Axial slice 39 of 120 of a chest CT (slice 1 is the lowest), reconstructed with the BONE kernel at 140 kVp; 2.50 mm slice thickness and 295 mm image width.
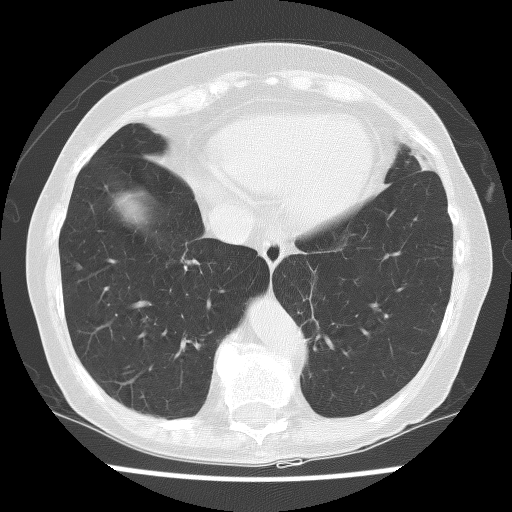
Pulmonary nodule, outlined by all four readers. Box on this slice left=75, top=262, right=83, bottom=271, the union of the readers' outlines on this slice; median longest diameter on this slice 4.5 mm (readers' outlines 2.9–5.5 mm). Ratings, median across the readers with their spread, for the whole nodule: texture 5/5 (solid) at the median of four readers, spread 1/5 (non-solid) to 5/5 (solid); median margin 3.5/5 (readers ranged 3/5 to 5/5 (circumscribed)); median sphericity 3/5 (ovoid) (readers ranged 2/5 to 4/5); calcification absent from all four readers; internal structure: soft tissue (three), fluid (one); subtlety 3.5/5 at the median of four readers, spread 3–5; median malignancy likelihood 2.5/5 (readers ranged 1–3). Scale key (1–5): texture non-solid→solid, margin indistinct→circumscribed, sphericity linear→round, subtlety extremely subtle→obvious, malignancy likelihood highly unlikely→highly suspicious of cancer. Box edges are in pixels from the top-left corner of the image.